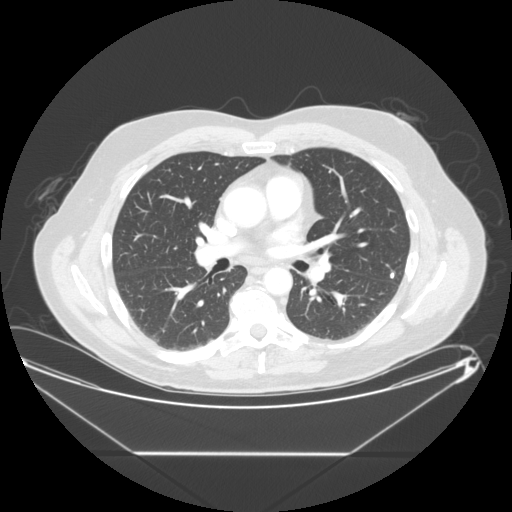
Axial chest CT slice 143 of 265 (counted from the lowest slice); 1.25 mm thick, image width 452 mm. Pulmonary nodule outlined by three of the four readers; box left=389, top=271, right=395, bottom=279 (the union of the readers' outlines on this slice); median longest diameter on this slice 6.4 mm (readers' outlines 6.4–6.7 mm). Median ratings and the readers' spread, for the whole nodule: texture 5/5 (solid), all three readers agreeing; margin 5/5 (circumscribed), all three readers agreeing; sphericity 4/5 at the median of three readers, spread 3/5 (ovoid) to 5/5 (round); calcification solid calcification from all three readers; internal structure soft tissue, all three readers agreeing; subtlety 5/5 at the median of three readers, spread 4–5; malignancy likelihood 1/5, all three readers agreeing. Scale key (1–5): texture non-solid→solid, margin indistinct→circumscribed, sphericity linear→round, subtlety extremely subtle→obvious, malignancy likelihood highly unlikely→highly suspicious of cancer. Box edges are in pixels from the top-left corner of the image.
Tube voltage 120 kVp; convolution kernel STANDARD.